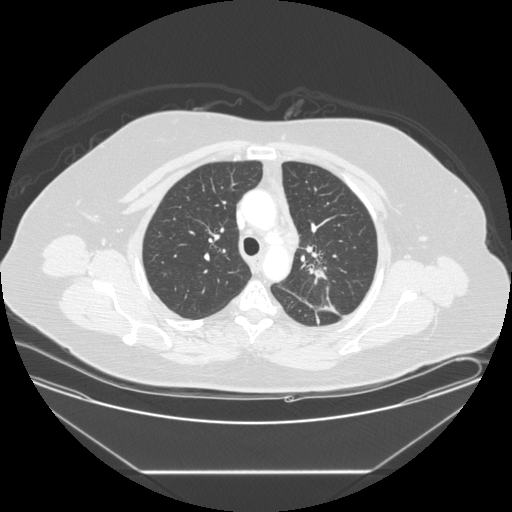
Axial chest CT slice 167 of 225 (counted from the lowest slice); 1.25 mm thick, image width 424 mm. Pulmonary nodule, outlined by one of the four readers. Box on this slice left=310, top=269, right=326, bottom=283, that reader's outline on this slice; longest diameter on this slice 15.2 mm. That reader's ratings, for the whole nodule: texture 5/5 (solid); margin 2/5; sphericity 3/5 (ovoid); calcification absent; internal structure soft tissue; subtlety 5/5; malignancy likelihood 5/5. Scale key (1–5): texture non-solid→solid, margin indistinct→circumscribed, sphericity linear→round, subtlety extremely subtle→obvious, malignancy likelihood highly unlikely→highly suspicious of cancer. Box edges are in pixels from the top-left corner of the image.
Scan settings: 120 kVp, STANDARD reconstruction kernel.